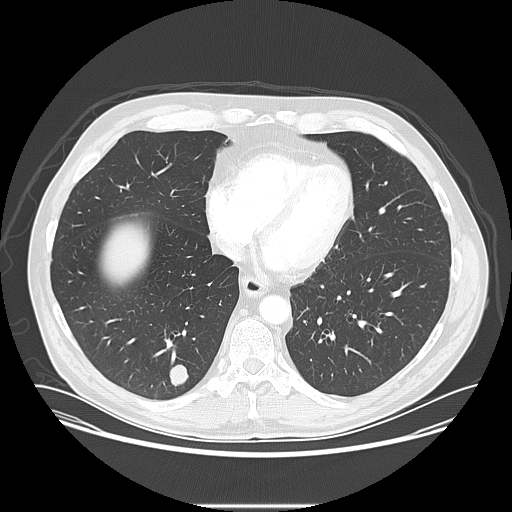
Axial slice 48 of 141 of a chest CT (slice 1 is the lowest), reconstructed with the LUNG kernel at 120 kVp; 2.50 mm slice thickness and 420 mm image width.
Pulmonary nodule outlined by all four readers; box left=169, top=363, right=189, bottom=387 (the union of the readers' outlines on this slice); the four outlines give a longest diameter on this slice between 17.7 and 19.5 mm. The readers' ratings, as ranges where they differ, for the whole nodule: texture 5/5 (solid), all four readers agreeing; margin from 4/5 to 5/5 (circumscribed) across the four readers; sphericity from 3/5 (ovoid) to 4/5 across the four readers; calcification absent, all four readers agreeing; internal structure soft tissue from all four readers; subtlety rated between 4 and 5 out of 5 by the four readers; malignancy likelihood rated between 3 and 5 out of 5 by the four readers. Scale key (1–5): texture non-solid→solid, margin indistinct→circumscribed, sphericity linear→round, subtlety extremely subtle→obvious, malignancy likelihood highly unlikely→highly suspicious of cancer. Box edges are in pixels from the top-left corner of the image.